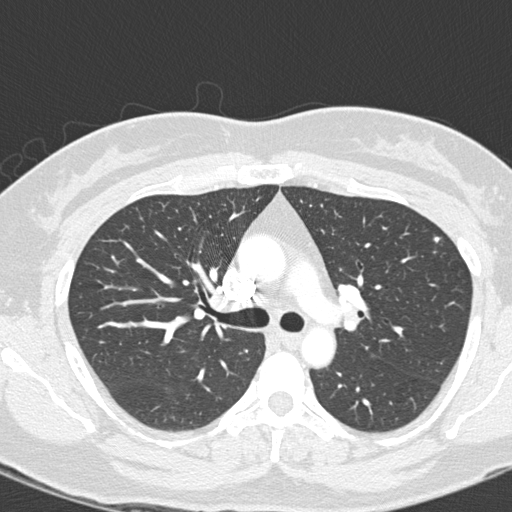
Axial chest CT slice 190 of 278 (counted from the lowest slice); tube voltage 120 kVp, convolution kernel B45f; slices 1.00 mm thick, image width 290 mm.
Pulmonary nodule outlined by three of the four readers; box left=433, top=235, right=444, bottom=244 (the union of the readers' outlines on this slice); median longest diameter on this slice 4.1 mm (readers' outlines 3.8–6.8 mm). Median ratings and the readers' spread, for the whole nodule: median texture 4/5 (readers ranged 1/5 (non-solid) to 5/5 (solid)); median margin 4/5 (readers ranged 1/5 (indistinct) to 5/5 (circumscribed)); median sphericity 4/5 (readers ranged 3/5 (ovoid) to 5/5 (round)); calcification: absent (two), solid calcification (one); internal structure soft tissue from all three readers; subtlety 3/5 at the median of three readers, spread 1–5; median malignancy likelihood 3/5 (readers ranged 1–4). Scale key (1–5): texture non-solid→solid, margin indistinct→circumscribed, sphericity linear→round, subtlety extremely subtle→obvious, malignancy likelihood highly unlikely→highly suspicious of cancer. Box edges are in pixels from the top-left corner of the image.